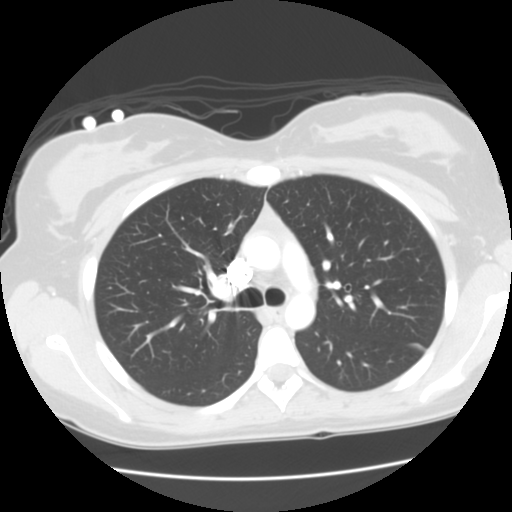
Axial chest CT slice 98 of 133 (counted from the lowest slice); tube voltage 120 kVp, convolution kernel STANDARD; slices 2.50 mm thick, image width 320 mm.
Pulmonary nodule at left=413, top=343, right=422, bottom=347 (box = that reader's outline on this slice), outlined by one of the four readers; longest diameter on this slice 6.2 mm. Ratings by that reader, for the whole nodule: texture 5/5 (solid); margin 4/5; sphericity 3/5 (ovoid); calcification absent; internal structure soft tissue; subtlety 5/5; malignancy likelihood 3/5. Scale key (1–5): texture non-solid→solid, margin indistinct→circumscribed, sphericity linear→round, subtlety extremely subtle→obvious, malignancy likelihood highly unlikely→highly suspicious of cancer. Box edges are in pixels from the top-left corner of the image.